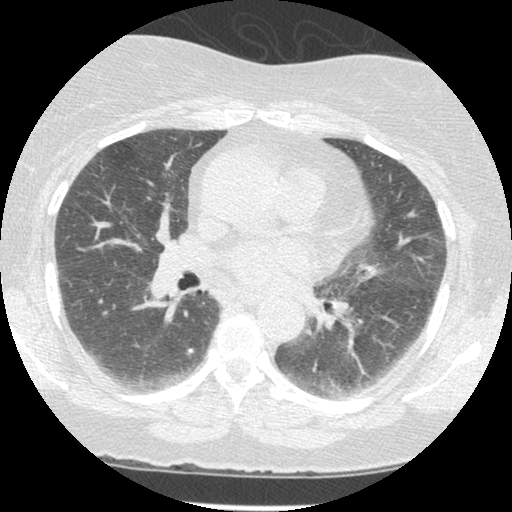
Axial chest CT slice 178 of 381 (counted from the lowest slice); 1.25 mm thick, image width 320 mm. Pulmonary nodule, outlined by two of the four readers. Box on this slice left=189, top=348, right=193, bottom=352, the union of the readers' outlines on this slice; median longest diameter on this slice 2.7 mm (readers' outlines 2.7–2.8 mm). Median ratings and the readers' spread, for the whole nodule: texture 5/5 (solid), both readers agreeing; margin 4.5/5 at the median of two readers, spread 4/5 to 5/5 (circumscribed); sphericity 5/5 (round), both readers agreeing; calcification solid calcification from both readers; internal structure soft tissue, both readers agreeing; subtlety 3.5/5 at the median of two readers, spread 2–5; malignancy likelihood 1/5, both readers agreeing. Scale key (1–5): texture non-solid→solid, margin indistinct→circumscribed, sphericity linear→round, subtlety extremely subtle→obvious, malignancy likelihood highly unlikely→highly suspicious of cancer. Box edges are in pixels from the top-left corner of the image.
Acquired at 120 kVp and reconstructed with the STANDARD kernel.